One axial slice (219 of 529, counting up from the lowest) of a chest CT acquired at 120 kVp with the B30f kernel; the image is 360 mm wide and the slice is 0.75 mm thick.
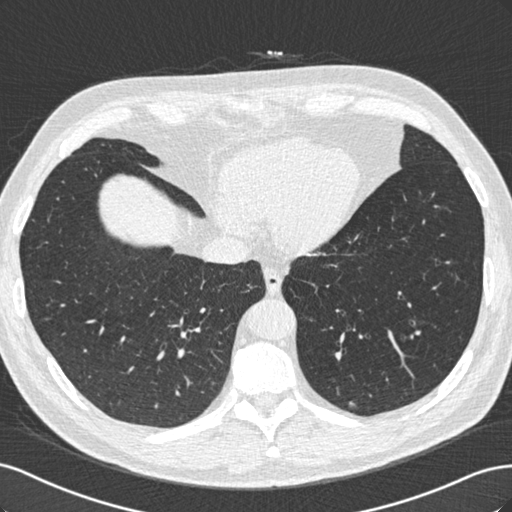
Two pulmonary nodules are outlined on this slice; from the image's left to its right: (1) Pulmonary nodule, outlined by one of the four readers. Box on this slice left=350, top=402, right=354, bottom=405, that reader's outline on this slice; longest diameter on this slice 3.5 mm. That reader's ratings, for the whole nodule: texture 4/5; margin 4/5; sphericity 3/5 (ovoid); calcification absent; internal structure soft tissue; subtlety 5/5; malignancy likelihood 3/5. (2) Pulmonary nodule outlined by one of the four readers; box left=349, top=401, right=355, bottom=406 (that reader's outline on this slice); longest diameter on this slice 5.1 mm. That reader's ratings, for the whole nodule: texture 5/5 (solid); margin 4/5; sphericity 3/5 (ovoid); calcification absent; internal structure soft tissue; subtlety 3/5; malignancy likelihood 3/5. Scale key (1–5): texture non-solid→solid, margin indistinct→circumscribed, sphericity linear→round, subtlety extremely subtle→obvious, malignancy likelihood highly unlikely→highly suspicious of cancer. Box edges are in pixels from the top-left corner of the image.